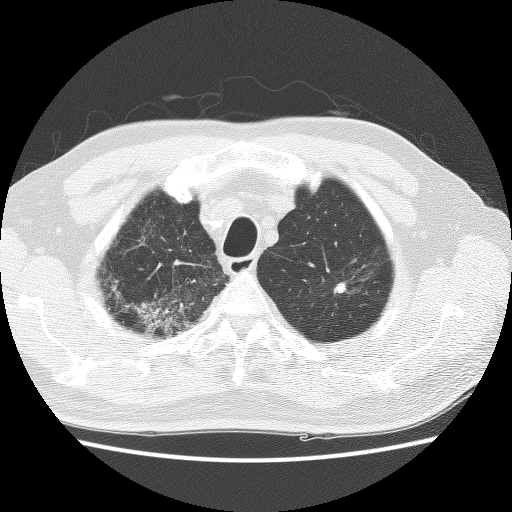
Axial slice 108 of 129 of a chest CT (slice 1 is the lowest), reconstructed with the BONE kernel at 140 kVp; 2.50 mm slice thickness and 330 mm image width.
Pulmonary nodule, outlined by all four readers. Box on this slice left=334, top=282, right=347, bottom=296, the union of the readers' outlines on this slice; longest diameter on this slice 8.1 mm on average over the four outlines (6.4–9.2 mm). Ratings, by the readers' most common answer with dissent counted, for the whole nodule: texture split among the readers: 4/5 (two), 5/5 (solid) (two); margin split among the readers: 2/5 (one), 3/5 (one), 4/5 (one), 5/5 (circumscribed) (one); sphericity 4/5 by two of four readers; the rest gave 2/5 (one), 3/5 (ovoid) (one); calcification split among the readers: absent (two), central calcification (two); internal structure soft tissue from all four readers; subtlety split among the readers: 4/5 (two), 5/5 (two); malignancy likelihood 1/5 by two of four readers; the rest gave 3/5 (one), 5/5 (one). Scale key (1–5): texture non-solid→solid, margin indistinct→circumscribed, sphericity linear→round, subtlety extremely subtle→obvious, malignancy likelihood highly unlikely→highly suspicious of cancer. Box edges are in pixels from the top-left corner of the image.